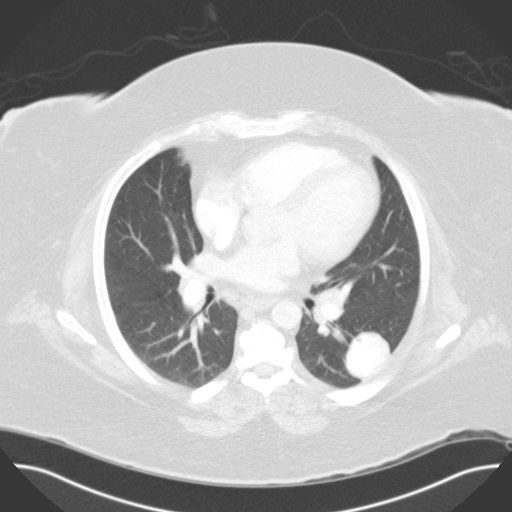
Chest CT, axial plane, 120 kVp, kernel B31f. Slice 76/117 from the bottom of the scan; thickness 3.00 mm; image width 399 mm.
Pulmonary nodule outlined by two of the four readers; box left=345, top=332, right=390, bottom=379 (the union of the readers' outlines on this slice); longest diameter on this slice 38.3–39.0 mm across the two outlines. The readers' ratings, as ranges where they differ, for the whole nodule: texture 5/5 (solid) from both readers; margin 5/5 (circumscribed), both readers agreeing; sphericity 5/5 (round) from both readers; calcification split among the readers: laminated calcification (one), absent (one); internal structure soft tissue from both readers; subtlety 5/5, both readers agreeing; malignancy likelihood from 2/5 to 3/5 across the two readers. Scale key (1–5): texture non-solid→solid, margin indistinct→circumscribed, sphericity linear→round, subtlety extremely subtle→obvious, malignancy likelihood highly unlikely→highly suspicious of cancer. Box edges are in pixels from the top-left corner of the image.